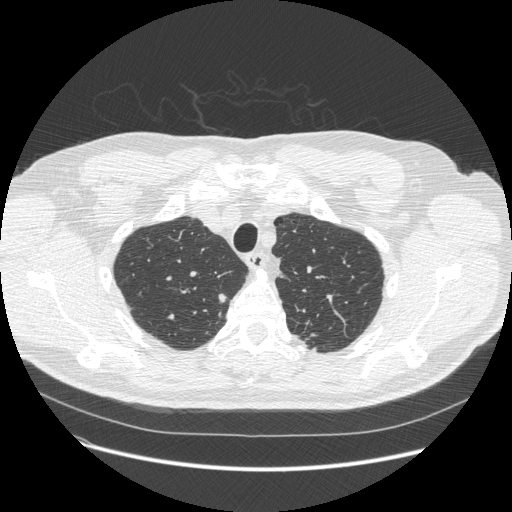
One axial slice (441 of 541, counting up from the lowest) of a chest CT acquired at 120 kVp with the STANDARD kernel; the image is 400 mm wide and the slice is 1.25 mm thick.
Pulmonary nodule, outlined by all four readers. Box on this slice left=218, top=293, right=227, bottom=304, the union of the readers' outlines on this slice; median longest diameter on this slice 8.3 mm (readers' outlines 8.2–9.1 mm). Median ratings and the readers' spread, for the whole nodule: median texture 5/5 (solid) (readers ranged 4/5 to 5/5 (solid)); median margin 4/5 (readers ranged 2/5 to 4/5); sphericity 3.5/5 at the median of four readers, spread 3/5 (ovoid) to 4/5; calcification absent, all four readers agreeing; internal structure soft tissue, all four readers agreeing; subtlety 3.5/5 at the median of four readers, spread 2–5; malignancy likelihood 3/5 at the median of four readers, spread 2–5. Scale key (1–5): texture non-solid→solid, margin indistinct→circumscribed, sphericity linear→round, subtlety extremely subtle→obvious, malignancy likelihood highly unlikely→highly suspicious of cancer. Box edges are in pixels from the top-left corner of the image.